Axial chest CT slice 195 of 245 (counted from the lowest slice); tube voltage 120 kVp, convolution kernel BONE; slices 1.25 mm thick, image width 340 mm.
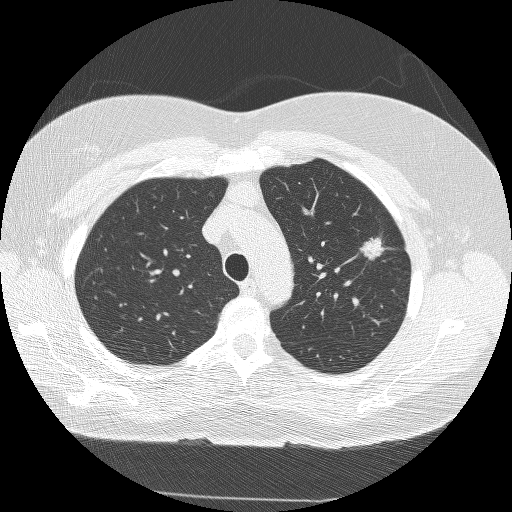
Pulmonary nodule, outlined by all four readers. Box on this slice left=359, top=236, right=388, bottom=261, the union of the readers' outlines on this slice; longest diameter on this slice 17.8 mm on average over the four outlines (16.5–18.7 mm). Ratings, by the readers' most common answer with dissent counted, for the whole nodule: texture 5/5 (solid) by three of four readers; the rest gave 4/5 (one); margin split among the readers: 3/5 (two), 4/5 (two); sphericity 3/5 (ovoid) by two of four readers; the rest gave 4/5 (one), 5/5 (round) (one); calcification absent, all four readers agreeing; internal structure soft tissue from all four readers; subtlety 5/5 from all four readers; malignancy likelihood 5/5, all four readers agreeing. Scale key (1–5): texture non-solid→solid, margin indistinct→circumscribed, sphericity linear→round, subtlety extremely subtle→obvious, malignancy likelihood highly unlikely→highly suspicious of cancer. Box edges are in pixels from the top-left corner of the image.